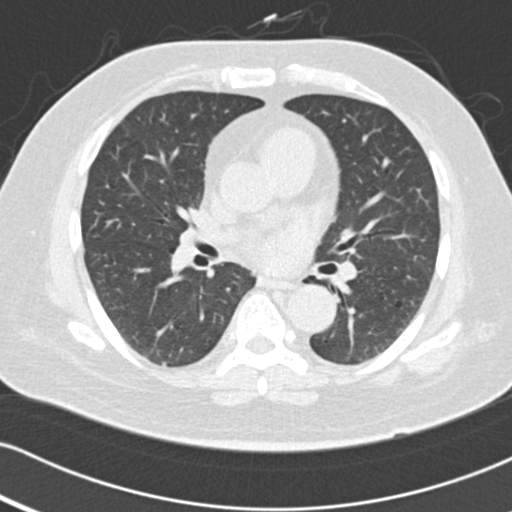
Axial slice 84 of 157 of a chest CT (slice 1 is the lowest), reconstructed with the B30f kernel at 120 kVp; 2.00 mm slice thickness and 320 mm image width.
Pulmonary nodule, outlined by one of the four readers. Box on this slice left=162, top=362, right=166, bottom=366, that reader's outline on this slice; longest diameter on this slice 3.5 mm. Ratings by that reader, for the whole nodule: texture 5/5 (solid); margin 5/5 (circumscribed); sphericity 5/5 (round); calcification absent; internal structure soft tissue; subtlety 4/5; malignancy likelihood 3/5. Scale key (1–5): texture non-solid→solid, margin indistinct→circumscribed, sphericity linear→round, subtlety extremely subtle→obvious, malignancy likelihood highly unlikely→highly suspicious of cancer. Box edges are in pixels from the top-left corner of the image.